Axial chest CT slice 315 of 583 (counted from the lowest slice); tube voltage 120 kVp, convolution kernel STANDARD; slices 1.25 mm thick, image width 360 mm.
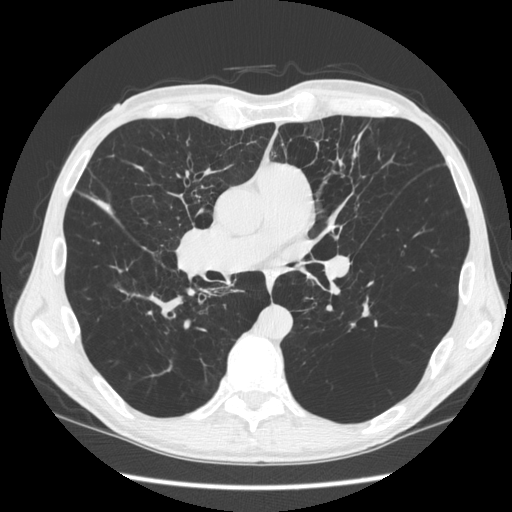
Pulmonary nodule outlined by two of the four readers, one of them on this slice; box left=363, top=297, right=369, bottom=316 (the one reader's outline on this slice); longest diameter on this slice 13.8 mm. The readers' ratings, as ranges where they differ, for the whole nodule: texture 5/5 (solid), both readers agreeing; margin from 1/5 (indistinct) to 4/5 across the two readers; sphericity from 1/5 (linear) to 2/5 across the two readers; calcification absent, both readers agreeing; internal structure soft tissue from both readers; subtlety 5/5 from both readers; malignancy likelihood 2–3/5 (the readers disagree). Scale key (1–5): texture non-solid→solid, margin indistinct→circumscribed, sphericity linear→round, subtlety extremely subtle→obvious, malignancy likelihood highly unlikely→highly suspicious of cancer. Box edges are in pixels from the top-left corner of the image.